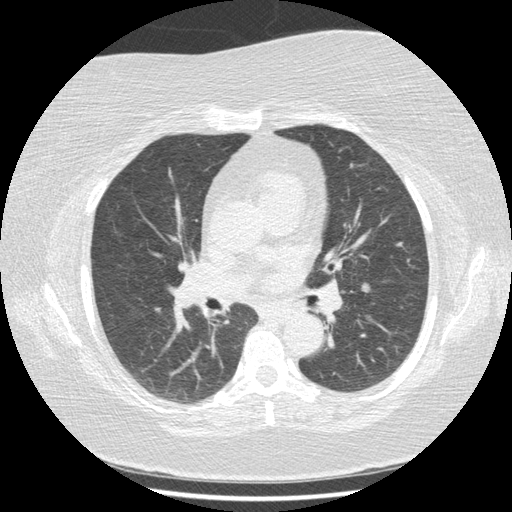
Chest CT, axial plane, 120 kVp, kernel STANDARD. Slice 243/417 from the bottom of the scan; thickness 1.25 mm; image width 360 mm.
Two pulmonary nodules are outlined on this slice; from the image's left to its right: (1) Pulmonary nodule outlined by one of the four readers; box left=154, top=307, right=162, bottom=315 (that reader's outline on this slice); longest diameter on this slice 6.6 mm. That reader's ratings, for the whole nodule: texture 4/5; margin 2/5; sphericity 3/5 (ovoid); calcification absent; internal structure soft tissue; subtlety 5/5; malignancy likelihood 3/5. (2) Pulmonary nodule at left=358, top=282, right=371, bottom=293 (box = the union of the readers' outlines on this slice), outlined by all four readers; the four outlines give a longest diameter on this slice between 6.3 and 8.9 mm. The readers' ratings, as ranges where they differ, for the whole nodule: texture 5/5 (solid) from all four readers; margin from 4/5 to 5/5 (circumscribed) across the four readers; sphericity from 3/5 (ovoid) to 5/5 (round) across the four readers; calcification absent from all four readers; internal structure soft tissue, all four readers agreeing; subtlety rated between 4 and 5 out of 5 by the four readers; malignancy likelihood 3–4/5 (the readers disagree). Scale key (1–5): texture non-solid→solid, margin indistinct→circumscribed, sphericity linear→round, subtlety extremely subtle→obvious, malignancy likelihood highly unlikely→highly suspicious of cancer. Box edges are in pixels from the top-left corner of the image.